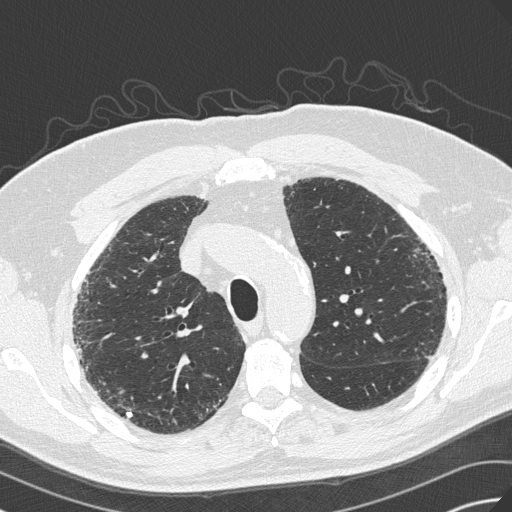
Axial slice 238 of 330 of a chest CT (slice 1 is the lowest), reconstructed with the B45f kernel at 120 kVp; 1.00 mm slice thickness and 350 mm image width.
Pulmonary nodule at left=126, top=411, right=133, bottom=418 (box = the union of the readers' outlines on this slice), outlined by two of the four readers; median longest diameter on this slice 5.4 mm (readers' outlines 5.2–5.5 mm). Ratings, median across the readers with their spread, for the whole nodule: texture 5/5 (solid) from both readers; margin 5/5 (circumscribed) from both readers; sphericity 5/5 (round), both readers agreeing; calcification solid calcification from both readers; internal structure soft tissue, both readers agreeing; subtlety 4.5/5 at the median of two readers, spread 4–5; malignancy likelihood 1/5 from both readers. Scale key (1–5): texture non-solid→solid, margin indistinct→circumscribed, sphericity linear→round, subtlety extremely subtle→obvious, malignancy likelihood highly unlikely→highly suspicious of cancer. Box edges are in pixels from the top-left corner of the image.